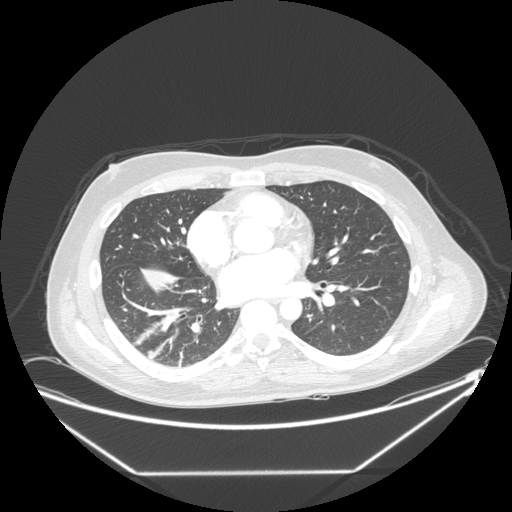
One axial slice (116 of 246, counting up from the lowest) of a chest CT acquired at 120 kVp with the STANDARD kernel; the image is 440 mm wide and the slice is 1.25 mm thick.
Pulmonary nodule at left=145, top=349, right=160, bottom=359 (box = the union of the readers' outlines on this slice), outlined by all four readers; median longest diameter on this slice 7.7 mm (readers' outlines 4.3–13.0 mm). Median ratings and the readers' spread, for the whole nodule: texture 5/5 (solid), all four readers agreeing; median margin 4.5/5 (readers ranged 4/5 to 5/5 (circumscribed)); median sphericity 4.5/5 (readers ranged 3/5 (ovoid) to 5/5 (round)); calcification absent from all four readers; internal structure soft tissue from all four readers; subtlety 3.5/5 at the median of four readers, spread 3–4; malignancy likelihood 3/5 at the median of four readers, spread 2–3. Scale key (1–5): texture non-solid→solid, margin indistinct→circumscribed, sphericity linear→round, subtlety extremely subtle→obvious, malignancy likelihood highly unlikely→highly suspicious of cancer. Box edges are in pixels from the top-left corner of the image.